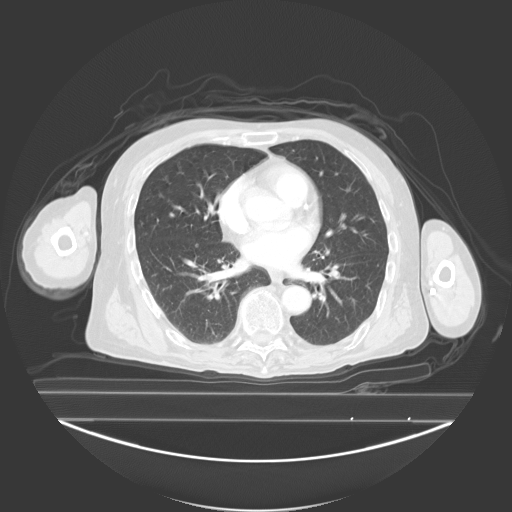
Axial chest CT slice 113 of 278 (counted from the lowest slice); tube voltage 130 kVp, convolution kernel B40s; slices 3.00 mm thick, image width 500 mm.
Pulmonary nodule outlined by three of the four readers; box left=195, top=243, right=199, bottom=248 (the union of the readers' outlines on this slice); longest diameter on this slice 4.4 mm on average over the three outlines (3.5–5.3 mm). Ratings, by the readers' most common answer with dissent counted, for the whole nodule: texture split among the readers: 1/5 (non-solid) (one), 3/5 (part-solid) (one), 5/5 (solid) (one); margin split among the readers: 3/5 (one), 4/5 (one), 5/5 (circumscribed) (one); sphericity 5/5 (round), all three readers agreeing; calcification absent, all three readers agreeing; internal structure soft tissue, all three readers agreeing; subtlety split among the readers: 2/5 (one), 3/5 (one), 4/5 (one); most readers (two of three) put malignancy likelihood at 2/5, others 3/5 (one). Scale key (1–5): texture non-solid→solid, margin indistinct→circumscribed, sphericity linear→round, subtlety extremely subtle→obvious, malignancy likelihood highly unlikely→highly suspicious of cancer. Box edges are in pixels from the top-left corner of the image.